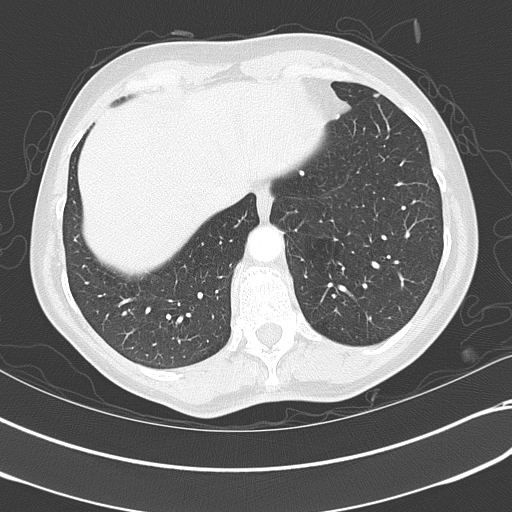
Slice 115/351 of a chest CT, counting up from the lowest; image width 329 mm, slice thickness 2.00 mm. Two pulmonary nodules on this slice, listed from the image's left to its right. (1) Pulmonary nodule at left=300, top=171, right=304, bottom=176 (box = the union of the readers' outlines on this slice), outlined by two of the four readers; longest diameter on this slice 3.7 mm on average over the two outlines (3.6–3.7 mm). The readers' prevailing ratings and who disagreed, for the whole nodule: texture 5/5 (solid) from both readers; margin split among the readers: 4/5 (one), 5/5 (circumscribed) (one); sphericity split among the readers: 4/5 (one), 5/5 (round) (one); calcification split among the readers: solid calcification (one), absent (one); internal structure soft tissue from both readers; subtlety split among the readers: 4/5 (one), 5/5 (one); malignancy likelihood split among the readers: 1/5 (one), 2/5 (one). (2) Pulmonary nodule, outlined by one of the four readers. Box on this slice left=374, top=94, right=379, bottom=97, that reader's outline on this slice; longest diameter on this slice 3.3 mm. Ratings by that reader, for the whole nodule: texture 5/5 (solid); margin 5/5 (circumscribed); sphericity 3/5 (ovoid); calcification absent; internal structure soft tissue; subtlety 2/5; malignancy likelihood 2/5. Scale key (1–5): texture non-solid→solid, margin indistinct→circumscribed, sphericity linear→round, subtlety extremely subtle→obvious, malignancy likelihood highly unlikely→highly suspicious of cancer. Box edges are in pixels from the top-left corner of the image.
Tube voltage 120 kVp; convolution kernel B70f.